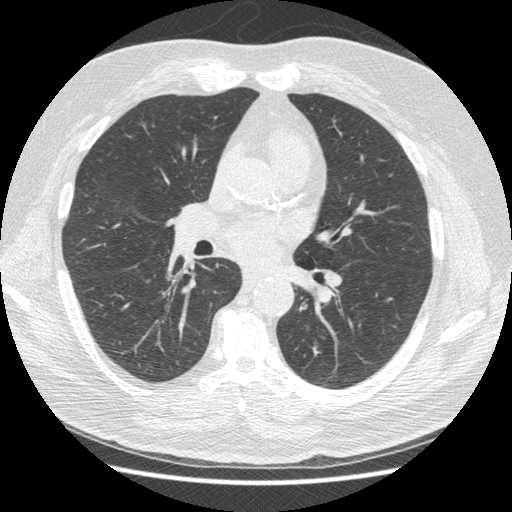
Axial slice 247 of 487 of a chest CT (slice 1 is the lowest), reconstructed with the STANDARD kernel at 120 kVp; 1.25 mm slice thickness and 360 mm image width.
Pulmonary nodule outlined by all four readers, two of them on this slice; box left=358, top=324, right=361, bottom=328 (the union of the readers' outlines on this slice); longest diameter on this slice 3.0 mm on average over the two outlines (2.5–3.5 mm). Ratings, by the readers' most common answer with dissent counted, for the whole nodule: texture 5/5 (solid), all four readers agreeing; margin 5/5 (circumscribed), all four readers agreeing; sphericity 5/5 (round) by two of four readers; the rest gave 3/5 (ovoid) (one), 4/5 (one); calcification solid calcification from all four readers; internal structure soft tissue from all four readers; subtlety 5/5 by three of four readers; the rest gave 4/5 (one); malignancy likelihood 1/5, all four readers agreeing. Scale key (1–5): texture non-solid→solid, margin indistinct→circumscribed, sphericity linear→round, subtlety extremely subtle→obvious, malignancy likelihood highly unlikely→highly suspicious of cancer. Box edges are in pixels from the top-left corner of the image.